One axial slice (214 of 280, counting up from the lowest) of a chest CT acquired at 120 kVp with the D kernel; the image is 314 mm wide and the slice is 2.00 mm thick.
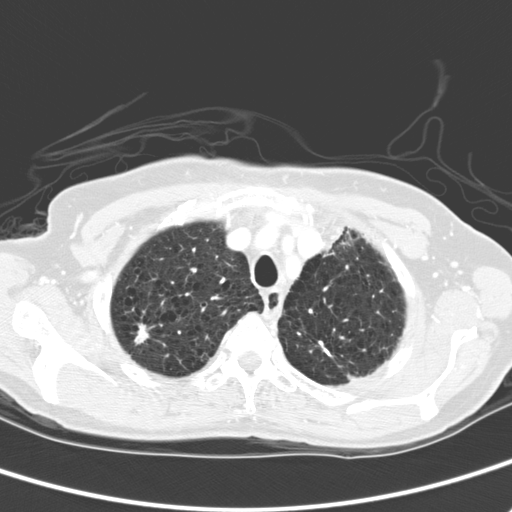
Pulmonary nodule outlined by all four readers; box left=133, top=323, right=150, bottom=347 (the union of the readers' outlines on this slice); median longest diameter on this slice 14.6 mm (readers' outlines 13.4–15.4 mm). Ratings, median across the readers with their spread, for the whole nodule: median texture 4.5/5 (readers ranged 3/5 (part-solid) to 5/5 (solid)); median margin 2.5/5 (readers ranged 1/5 (indistinct) to 5/5 (circumscribed)); sphericity 2.5/5 at the median of four readers, spread 2/5 to 4/5; calcification absent, all four readers agreeing; internal structure soft tissue from all four readers; median subtlety 4.5/5 (readers ranged 2–5); median malignancy likelihood 4/5 (readers ranged 3–5). Scale key (1–5): texture non-solid→solid, margin indistinct→circumscribed, sphericity linear→round, subtlety extremely subtle→obvious, malignancy likelihood highly unlikely→highly suspicious of cancer. Box edges are in pixels from the top-left corner of the image.